Axial slice 174 of 261 of a chest CT (slice 1 is the lowest), reconstructed with the STANDARD kernel at 120 kVp; 1.25 mm slice thickness and 349 mm image width.
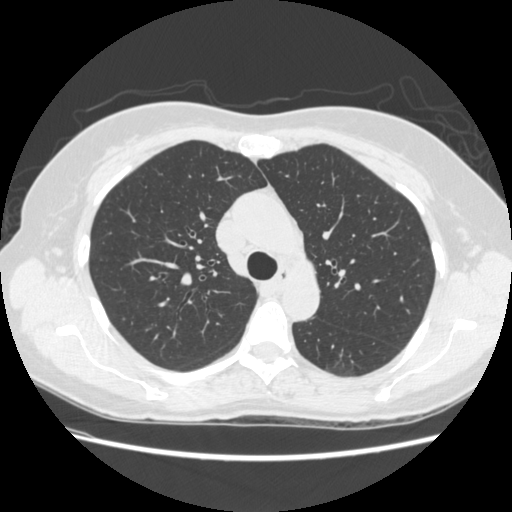
Pulmonary nodule at left=333, top=360, right=352, bottom=376 (box = the one reader's outline on this slice), outlined by two of the four readers, one of them on this slice; longest diameter on this slice 14.1 mm. The readers' prevailing ratings and who disagreed, for the whole nodule: texture split among the readers: 1/5 (non-solid) (one), 2/5 (one); margin split among the readers: 1/5 (indistinct) (one), 2/5 (one); sphericity split among the readers: 3/5 (ovoid) (one), 5/5 (round) (one); calcification absent from both readers; internal structure soft tissue from both readers; subtlety split among the readers: 1/5 (one), 2/5 (one); malignancy likelihood split among the readers: 4/5 (one), 5/5 (one). Scale key (1–5): texture non-solid→solid, margin indistinct→circumscribed, sphericity linear→round, subtlety extremely subtle→obvious, malignancy likelihood highly unlikely→highly suspicious of cancer. Box edges are in pixels from the top-left corner of the image.